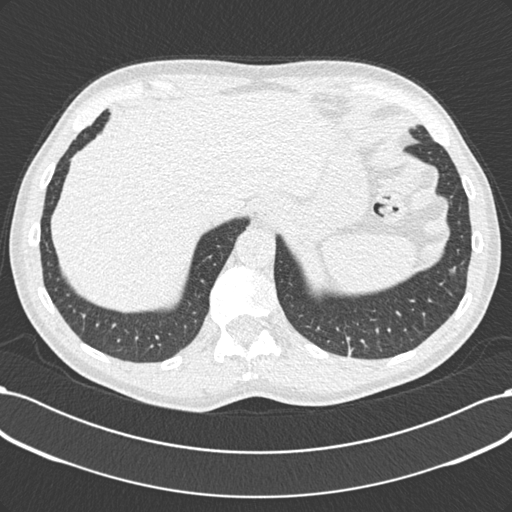
Slice 48/198 of a chest CT, counting up from the lowest; image width 360 mm, slice thickness 2.00 mm. Pulmonary nodule, outlined by all four readers. Box on this slice left=448, top=266, right=457, bottom=275, the union of the readers' outlines on this slice; longest diameter on this slice 5.2 mm on average over the four outlines (3.8–6.6 mm). The readers' prevailing ratings and who disagreed, for the whole nodule: most readers (three of four) put texture at 5/5 (solid), others 4/5 (one); most readers (three of four) put margin at 5/5 (circumscribed), others 4/5 (one); sphericity 4/5 by three of four readers; the rest gave 5/5 (round) (one); calcification absent, all four readers agreeing; internal structure soft tissue from all four readers; subtlety split among the readers: 4/5 (two), 5/5 (two); malignancy likelihood 3/5 by three of four readers; the rest gave 4/5 (one). Scale key (1–5): texture non-solid→solid, margin indistinct→circumscribed, sphericity linear→round, subtlety extremely subtle→obvious, malignancy likelihood highly unlikely→highly suspicious of cancer. Box edges are in pixels from the top-left corner of the image.
Acquired at 120 kVp and reconstructed with the B30f kernel.